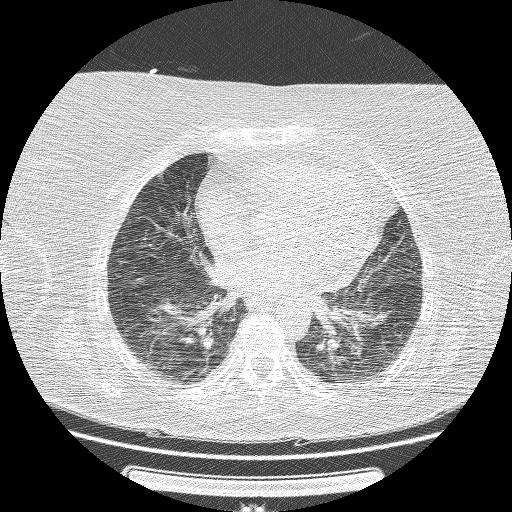
One axial slice (62 of 162, counting up from the lowest) of a chest CT acquired at 120 kVp with the BONE kernel; the image is 360 mm wide and the slice is 1.25 mm thick.
Pulmonary nodule at left=157, top=172, right=165, bottom=180 (box = the one reader's outline on this slice), outlined by all four readers, one of them on this slice; longest diameter on this slice 7.0 mm. The readers' ratings, as ranges where they differ, for the whole nodule: texture 5/5 (solid), all four readers agreeing; margin 4/5, all four readers agreeing; sphericity from 3/5 (ovoid) to 4/5 across the four readers; calcification: absent (three), solid calcification (one); internal structure soft tissue from all four readers; subtlety 4–5/5 (the readers disagree); malignancy likelihood rated between 1 and 3 out of 5 by the four readers. Scale key (1–5): texture non-solid→solid, margin indistinct→circumscribed, sphericity linear→round, subtlety extremely subtle→obvious, malignancy likelihood highly unlikely→highly suspicious of cancer. Box edges are in pixels from the top-left corner of the image.